Chest CT, axial plane, 130 kVp, kernel B31s. Slice 78/122 from the bottom of the scan; thickness 3.00 mm; image width 342 mm.
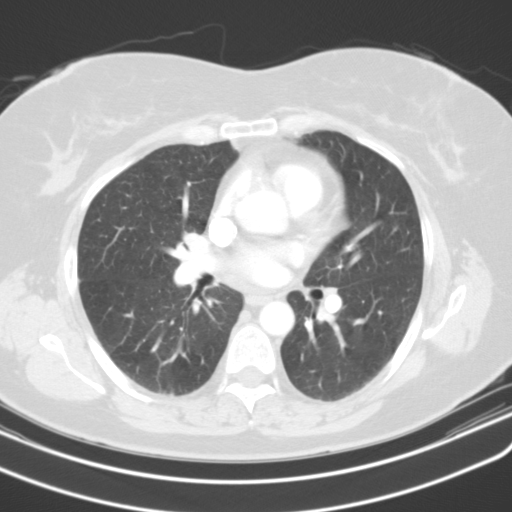
No nodule 3 mm or larger was outlined here by any reader.